Chest CT, axial plane, 135 kVp, kernel FC01. Slice 90/112 from the bottom of the scan; thickness 3.00 mm; image width 293 mm.
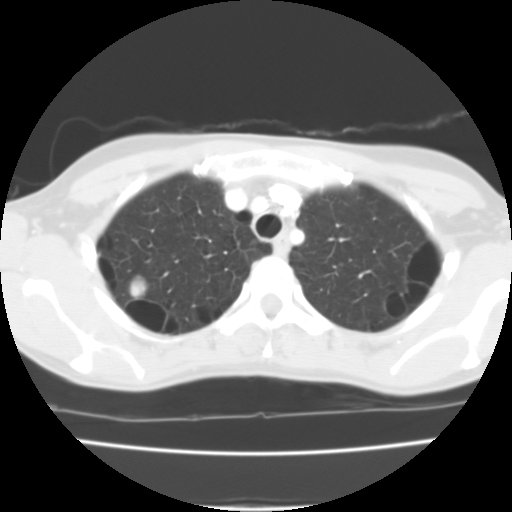
Pulmonary nodule outlined by all four readers; box left=129, top=275, right=150, bottom=300 (the union of the readers' outlines on this slice); median longest diameter on this slice 13.4 mm (readers' outlines 11.8–15.0 mm). Median ratings and the readers' spread, for the whole nodule: texture 5/5 (solid), all four readers agreeing; median margin 4.5/5 (readers ranged 4/5 to 5/5 (circumscribed)); median sphericity 4.5/5 (readers ranged 4/5 to 5/5 (round)); calcification absent from all four readers; internal structure soft tissue, all four readers agreeing; subtlety 5/5 from all four readers; median malignancy likelihood 3/5 (readers ranged 3–5). Scale key (1–5): texture non-solid→solid, margin indistinct→circumscribed, sphericity linear→round, subtlety extremely subtle→obvious, malignancy likelihood highly unlikely→highly suspicious of cancer. Box edges are in pixels from the top-left corner of the image.